One axial slice (204 of 484, counting up from the lowest) of a chest CT acquired at 120 kVp with the STANDARD kernel; the image is 320 mm wide and the slice is 1.25 mm thick.
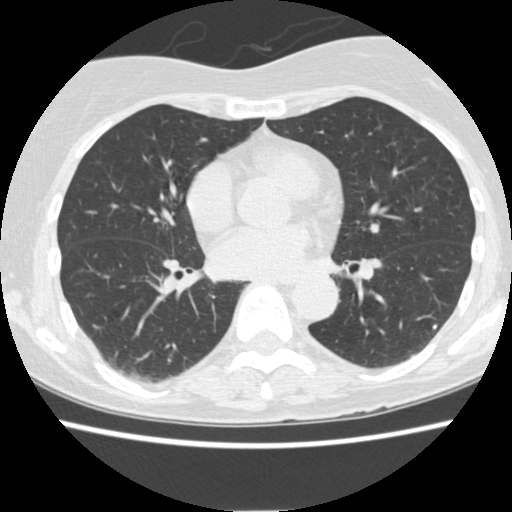
Pulmonary nodule at left=432, top=325, right=436, bottom=329 (box = that reader's outline on this slice), outlined by one of the four readers; longest diameter on this slice 3.1 mm. That reader's ratings, for the whole nodule: texture 5/5 (solid); margin 5/5 (circumscribed); sphericity 4/5; calcification solid calcification; internal structure soft tissue; subtlety 5/5; malignancy likelihood 1/5. Scale key (1–5): texture non-solid→solid, margin indistinct→circumscribed, sphericity linear→round, subtlety extremely subtle→obvious, malignancy likelihood highly unlikely→highly suspicious of cancer. Box edges are in pixels from the top-left corner of the image.